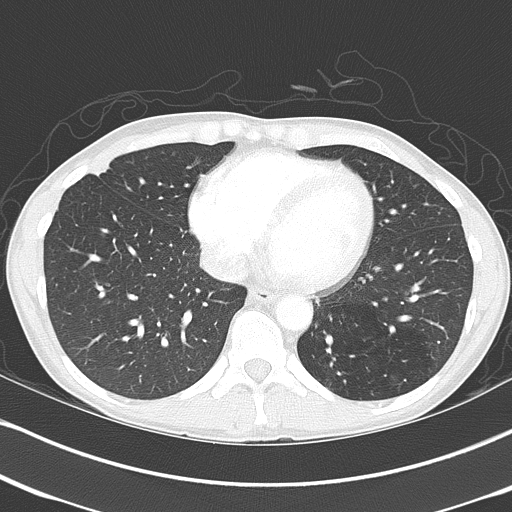
Axial chest CT slice 155 of 368 (counted from the lowest slice); 2.00 mm thick, image width 319 mm. Pulmonary nodule outlined by all four readers, one of them on this slice; box left=93, top=164, right=109, bottom=175 (the one reader's outline on this slice); longest diameter on this slice 11.1 mm. Ratings, by the readers' most common answer with dissent counted, for the whole nodule: texture 5/5 (solid) from all four readers; margin 4/5 by two of four readers; the rest gave 2/5 (one), 5/5 (circumscribed) (one); sphericity 3/5 (ovoid) by three of four readers; the rest gave 2/5 (one); calcification split among the readers: laminated calcification (one), absent (one), popcorn calcification (one), non-central calcification (one); internal structure soft tissue from all four readers; subtlety 5/5, all four readers agreeing; malignancy likelihood split among the readers: 1/5 (one), 2/5 (one), 4/5 (one), 5/5 (one). Scale key (1–5): texture non-solid→solid, margin indistinct→circumscribed, sphericity linear→round, subtlety extremely subtle→obvious, malignancy likelihood highly unlikely→highly suspicious of cancer. Box edges are in pixels from the top-left corner of the image.
Scan settings: 120 kVp, B70f reconstruction kernel.